One axial slice (79 of 133, counting up from the lowest) of a chest CT acquired at 120 kVp with the STANDARD kernel; the image is 400 mm wide and the slice is 2.50 mm thick.
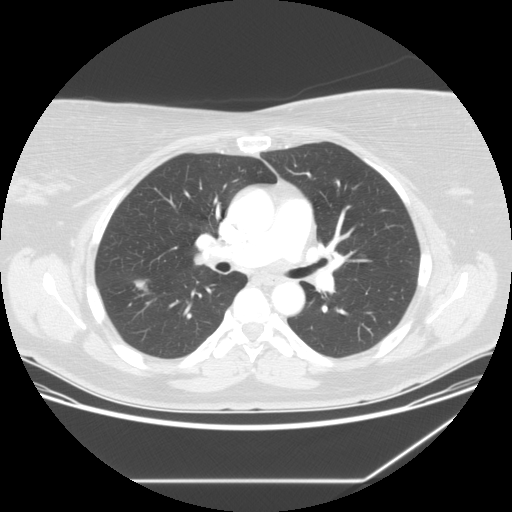
Pulmonary nodule at left=132, top=279, right=150, bottom=292 (box = the union of the readers' outlines on this slice), outlined by all four readers; median longest diameter on this slice 13.8 mm (readers' outlines 12.7–15.4 mm). Median ratings and the readers' spread, for the whole nodule: texture 5/5 (solid) from all four readers; margin 4/5 at the median of four readers, spread 4/5 to 5/5 (circumscribed); sphericity 3/5 (ovoid) at the median of four readers, spread 3/5 (ovoid) to 5/5 (round); calcification absent from all four readers; internal structure soft tissue from all four readers; median subtlety 5/5 (readers ranged 4–5); median malignancy likelihood 4.5/5 (readers ranged 3–5). Scale key (1–5): texture non-solid→solid, margin indistinct→circumscribed, sphericity linear→round, subtlety extremely subtle→obvious, malignancy likelihood highly unlikely→highly suspicious of cancer. Box edges are in pixels from the top-left corner of the image.